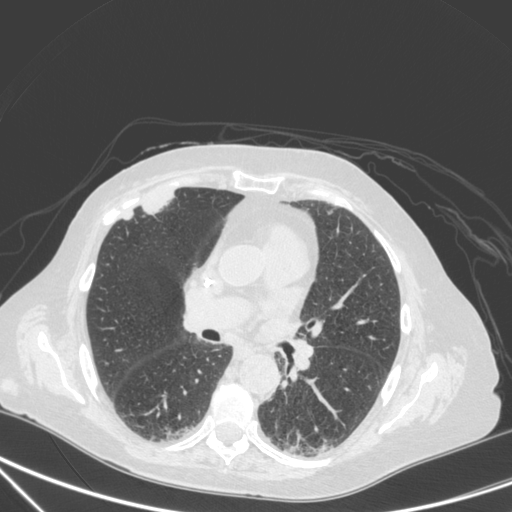
One axial slice (180 of 350, counting up from the lowest) of a chest CT acquired at 120 kVp with the C kernel; the image is 371 mm wide and the slice is 1.50 mm thick.
Two pulmonary nodules are outlined on this slice; from the image's left to its right: (1) Pulmonary nodule at left=124, top=212, right=133, bottom=219 (box = that reader's outline on this slice), outlined by one of the four readers; longest diameter on this slice 8.3 mm. Ratings by that reader, for the whole nodule: texture 5/5 (solid); margin 4/5; sphericity 4/5; calcification absent; internal structure soft tissue; subtlety 5/5; malignancy likelihood 4/5. (2) Pulmonary nodule outlined by one of the four readers; box left=142, top=192, right=173, bottom=214 (that reader's outline on this slice); longest diameter on this slice 25.1 mm. Ratings by that reader, for the whole nodule: texture 5/5 (solid); margin 4/5; sphericity 2/5; calcification absent; internal structure soft tissue; subtlety 5/5; malignancy likelihood 4/5. Scale key (1–5): texture non-solid→solid, margin indistinct→circumscribed, sphericity linear→round, subtlety extremely subtle→obvious, malignancy likelihood highly unlikely→highly suspicious of cancer. Box edges are in pixels from the top-left corner of the image.